Axial chest CT slice 388 of 465 (counted from the lowest slice); tube voltage 120 kVp, convolution kernel STANDARD; slices 1.25 mm thick, image width 360 mm.
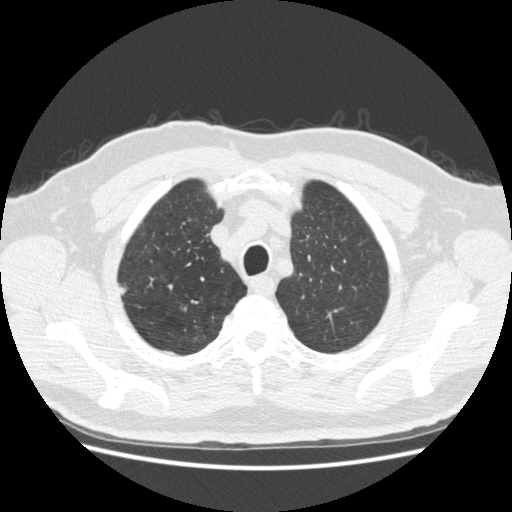
Pulmonary nodule at left=119, top=282, right=129, bottom=297 (box = the union of the readers' outlines on this slice), outlined by all four readers; median longest diameter on this slice 7.1 mm (readers' outlines 5.5–10.8 mm). Median ratings and the readers' spread, for the whole nodule: texture 5/5 (solid) from all four readers; median margin 5/5 (circumscribed) (readers ranged 4/5 to 5/5 (circumscribed)); median sphericity 3.5/5 (readers ranged 3/5 (ovoid) to 5/5 (round)); calcification absent from all four readers; internal structure soft tissue from all four readers; median subtlety 5/5 (readers ranged 4–5); malignancy likelihood 4/5 at the median of four readers, spread 2–5. Scale key (1–5): texture non-solid→solid, margin indistinct→circumscribed, sphericity linear→round, subtlety extremely subtle→obvious, malignancy likelihood highly unlikely→highly suspicious of cancer. Box edges are in pixels from the top-left corner of the image.